Axial slice 324 of 489 of a chest CT (slice 1 is the lowest), reconstructed with the B30f kernel at 120 kVp; 0.75 mm slice thickness and 290 mm image width.
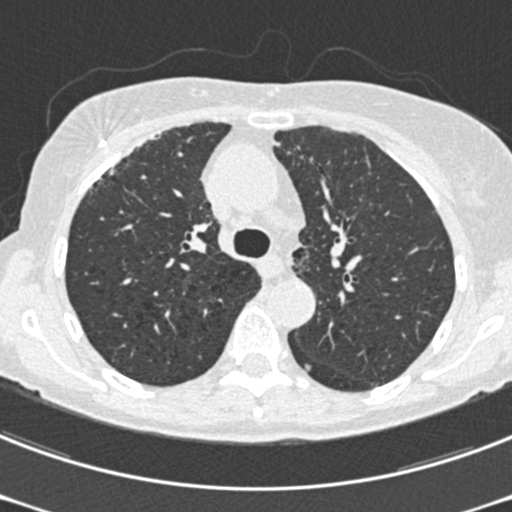
Pulmonary nodule at left=304, top=362, right=312, bottom=373 (box = the union of the readers' outlines on this slice), outlined by two of the four readers; median longest diameter on this slice 5.9 mm (readers' outlines 4.9–6.8 mm). Median ratings and the readers' spread, for the whole nodule: texture 4.5/5 at the median of two readers, spread 4/5 to 5/5 (solid); median margin 3.5/5 (readers ranged 3/5 to 4/5); median sphericity 4/5 (readers ranged 3/5 (ovoid) to 5/5 (round)); calcification absent, both readers agreeing; internal structure soft tissue, both readers agreeing; median subtlety 4/5 (readers ranged 3–5); malignancy likelihood 2.5/5 at the median of two readers, spread 2–3. Scale key (1–5): texture non-solid→solid, margin indistinct→circumscribed, sphericity linear→round, subtlety extremely subtle→obvious, malignancy likelihood highly unlikely→highly suspicious of cancer. Box edges are in pixels from the top-left corner of the image.